Chest CT, axial plane, 120 kVp, kernel STANDARD. Slice 122/158 from the bottom of the scan; thickness 2.50 mm; image width 370 mm.
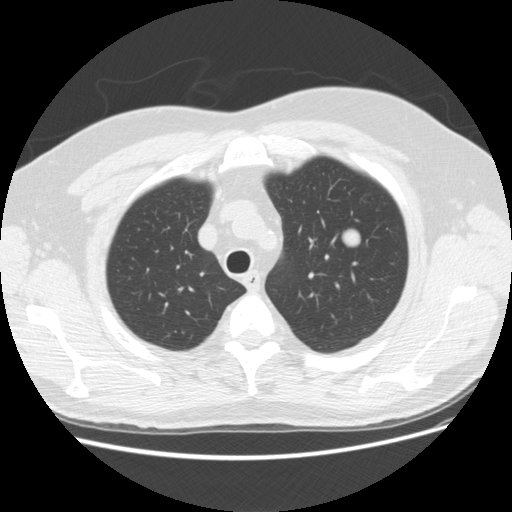
Pulmonary nodule, outlined by all four readers. Box on this slice left=342, top=228, right=361, bottom=250, the union of the readers' outlines on this slice; median longest diameter on this slice 14.2 mm (readers' outlines 12.6–16.0 mm). Ratings, median across the readers with their spread, for the whole nodule: texture 5/5 (solid), all four readers agreeing; margin 5/5 (circumscribed) from all four readers; median sphericity 5/5 (round) (readers ranged 4/5 to 5/5 (round)); calcification absent, all four readers agreeing; internal structure soft tissue, all four readers agreeing; subtlety 5/5 from all four readers; median malignancy likelihood 4/5 (readers ranged 2–5). Scale key (1–5): texture non-solid→solid, margin indistinct→circumscribed, sphericity linear→round, subtlety extremely subtle→obvious, malignancy likelihood highly unlikely→highly suspicious of cancer. Box edges are in pixels from the top-left corner of the image.